One axial slice (215 of 477, counting up from the lowest) of a chest CT acquired at 120 kVp with the STANDARD kernel; the image is 360 mm wide and the slice is 1.25 mm thick.
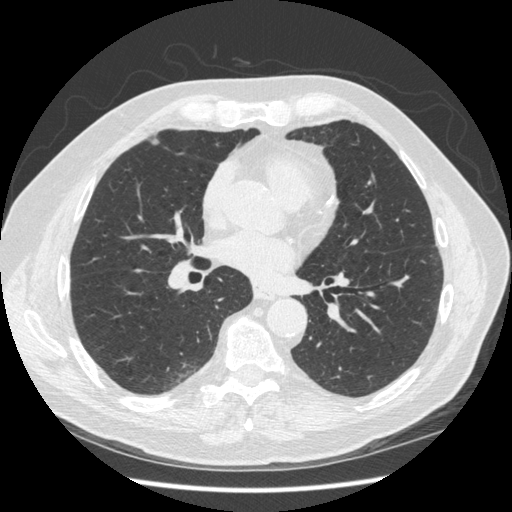
Pulmonary nodule, outlined by three of the four readers. Box on this slice left=150, top=137, right=160, bottom=146, the union of the readers' outlines on this slice; median longest diameter on this slice 6.6 mm (readers' outlines 6.3–7.2 mm). Median ratings and the readers' spread, for the whole nodule: texture 5/5 (solid) from all three readers; median margin 5/5 (circumscribed) (readers ranged 3/5 to 5/5 (circumscribed)); median sphericity 4/5 (readers ranged 3/5 (ovoid) to 5/5 (round)); calcification absent from all three readers; internal structure soft tissue from all three readers; median subtlety 4/5 (readers ranged 3–5); median malignancy likelihood 3/5 (readers ranged 2–3). Scale key (1–5): texture non-solid→solid, margin indistinct→circumscribed, sphericity linear→round, subtlety extremely subtle→obvious, malignancy likelihood highly unlikely→highly suspicious of cancer. Box edges are in pixels from the top-left corner of the image.